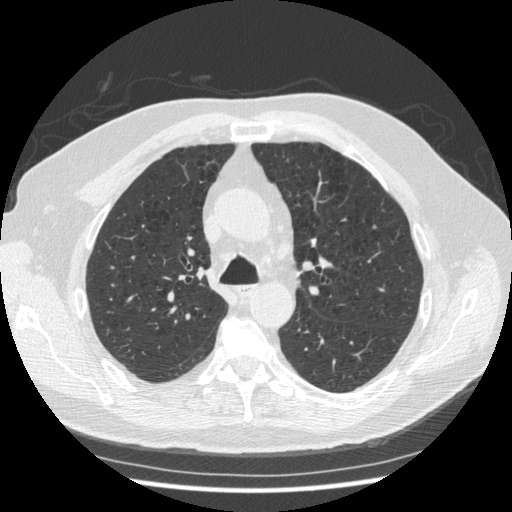
One axial slice (319 of 477, counting up from the lowest) of a chest CT acquired at 120 kVp with the STANDARD kernel; the image is 360 mm wide and the slice is 1.25 mm thick.
The readers outlined no nodule of 3 mm or more on this slice.